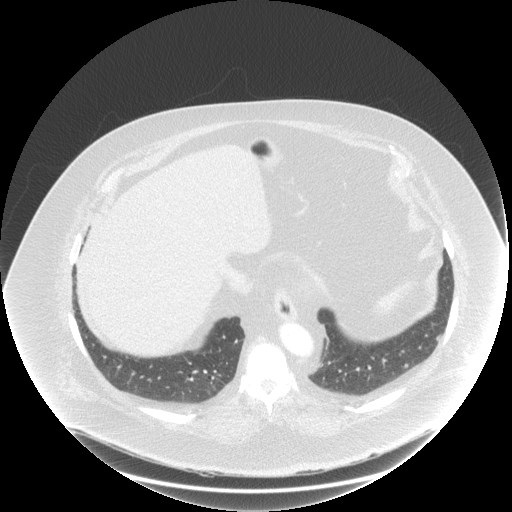
This is axial slice 44 of 143 (slice 1 is the lowest) of a chest CT; the image is 500 mm wide and the slice is 2.50 mm thick. Two pulmonary nodules are outlined on this slice; from the image's left to its right: (1) Pulmonary nodule outlined by one of the four readers; box left=404, top=364, right=409, bottom=368 (that reader's outline on this slice); longest diameter on this slice 5.7 mm. That reader's ratings, for the whole nodule: texture 5/5 (solid); margin 3/5; sphericity 5/5 (round); calcification absent; internal structure soft tissue; subtlety 1/5; malignancy likelihood 3/5. (2) Pulmonary nodule, outlined by two of the four readers. Box on this slice left=436, top=335, right=441, bottom=342, the union of the readers' outlines on this slice; longest diameter on this slice 7.7 mm on average over the two outlines (7.0–8.4 mm). Ratings, by the readers' most common answer with dissent counted, for the whole nodule: texture 5/5 (solid), both readers agreeing; margin 3/5 from both readers; sphericity split among the readers: 3/5 (ovoid) (one), 4/5 (one); calcification absent from both readers; internal structure soft tissue, both readers agreeing; subtlety split among the readers: 1/5 (one), 2/5 (one); malignancy likelihood split among the readers: 2/5 (one), 3/5 (one). Scale key (1–5): texture non-solid→solid, margin indistinct→circumscribed, sphericity linear→round, subtlety extremely subtle→obvious, malignancy likelihood highly unlikely→highly suspicious of cancer. Box edges are in pixels from the top-left corner of the image.
Tube voltage 120 kVp; convolution kernel STANDARD.